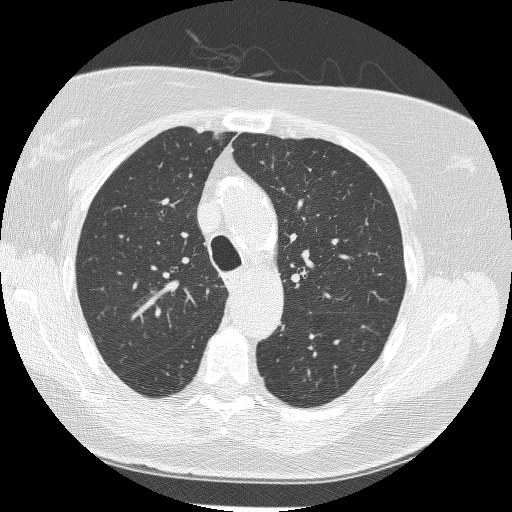
Axial chest CT slice 181 of 240 (counted from the lowest slice); tube voltage 120 kVp, convolution kernel BONE; slices 1.25 mm thick, image width 309 mm.
This slice carries no reader outline of a nodule 3 mm or larger.